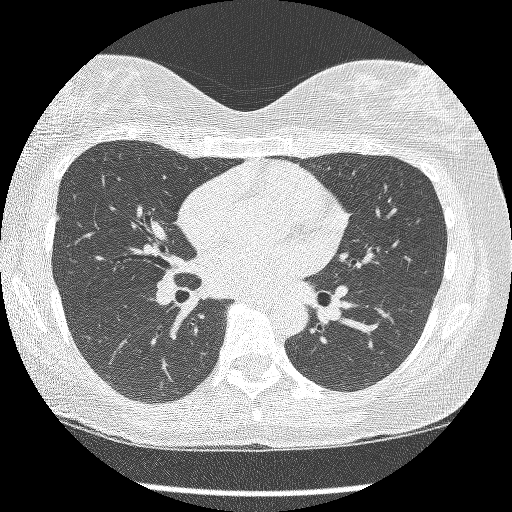
Axial chest CT slice 147 of 260 (counted from the lowest slice); tube voltage 120 kVp, convolution kernel BONE; slices 1.25 mm thick, image width 315 mm.
Pulmonary nodule at left=54, top=212, right=60, bottom=221 (box = the union of the readers' outlines on this slice), outlined by all four readers; longest diameter on this slice 4.5 mm on average over the four outlines (3.3–5.8 mm). The readers' prevailing ratings and who disagreed, for the whole nodule: texture 5/5 (solid) by three of four readers; the rest gave 4/5 (one); most readers (three of four) put margin at 4/5, others 5/5 (circumscribed) (one); most readers (three of four) put sphericity at 3/5 (ovoid), others 4/5 (one); calcification absent, all four readers agreeing; internal structure soft tissue, all four readers agreeing; subtlety 2/5 by two of four readers; the rest gave 3/5 (one), 5/5 (one); malignancy likelihood 3/5 by two of four readers; the rest gave 2/5 (one), 4/5 (one). Scale key (1–5): texture non-solid→solid, margin indistinct→circumscribed, sphericity linear→round, subtlety extremely subtle→obvious, malignancy likelihood highly unlikely→highly suspicious of cancer. Box edges are in pixels from the top-left corner of the image.